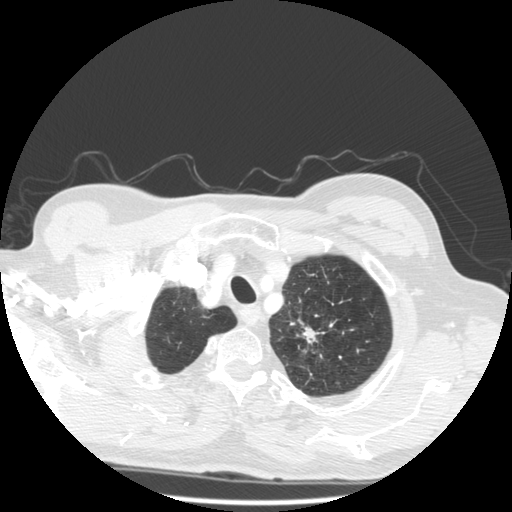
Axial slice 450 of 501 of a chest CT (slice 1 is the lowest), reconstructed with the STANDARD kernel at 140 kVp; 1.25 mm slice thickness and 360 mm image width.
Pulmonary nodule at left=297, top=318, right=326, bottom=345 (box = the union of the readers' outlines on this slice), outlined by three of the four readers; longest diameter on this slice 11.0–22.3 mm across the three outlines. The readers' ratings, as ranges where they differ, for the whole nodule: texture from 4/5 to 5/5 (solid) across the three readers; margin from 1/5 (indistinct) to 5/5 (circumscribed) across the three readers; sphericity from 2/5 to 5/5 (round) across the three readers; calcification absent, all three readers agreeing; internal structure soft tissue from all three readers; subtlety 5/5, all three readers agreeing; malignancy likelihood rated between 4 and 5 out of 5 by the three readers. Scale key (1–5): texture non-solid→solid, margin indistinct→circumscribed, sphericity linear→round, subtlety extremely subtle→obvious, malignancy likelihood highly unlikely→highly suspicious of cancer. Box edges are in pixels from the top-left corner of the image.